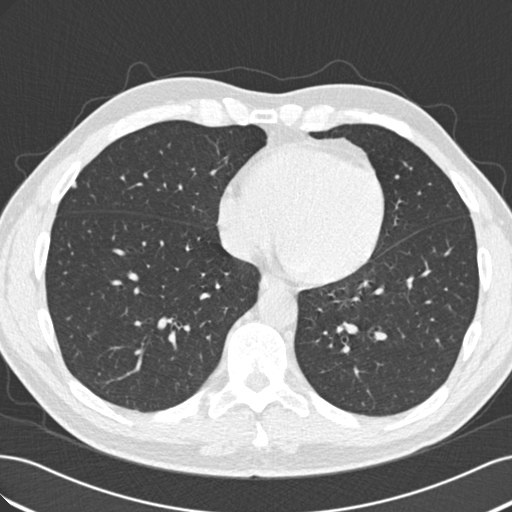
Slice 89/219 of a chest CT, counting up from the lowest; image width 360 mm, slice thickness 2.00 mm. Pulmonary nodule at left=70, top=181, right=77, bottom=189 (box = that reader's outline on this slice), outlined by one of the four readers; longest diameter on this slice 6.3 mm. Ratings by that reader, for the whole nodule: texture 5/5 (solid); margin 5/5 (circumscribed); sphericity 3/5 (ovoid); calcification absent; internal structure soft tissue; subtlety 4/5; malignancy likelihood 1/5. Scale key (1–5): texture non-solid→solid, margin indistinct→circumscribed, sphericity linear→round, subtlety extremely subtle→obvious, malignancy likelihood highly unlikely→highly suspicious of cancer. Box edges are in pixels from the top-left corner of the image.
Acquired at 120 kVp and reconstructed with the B30f kernel.